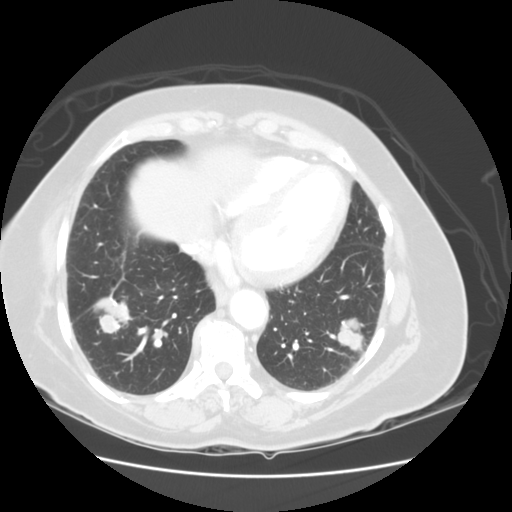
One axial slice (35 of 114, counting up from the lowest) of a chest CT acquired at 120 kVp with the STANDARD kernel; the image is 360 mm wide and the slice is 2.50 mm thick.
Two pulmonary nodules are outlined on this slice; from the image's left to its right: (1) Pulmonary nodule at left=92, top=288, right=133, bottom=335 (box = the union of the readers' outlines on this slice), outlined by three of the four readers; longest diameter on this slice 26.2–32.6 mm across the three outlines. The readers' ratings, as ranges where they differ, for the whole nodule: texture 5/5 (solid), all three readers agreeing; margin from 4/5 to 5/5 (circumscribed) across the three readers; sphericity from 3/5 (ovoid) to 4/5 across the three readers; calcification absent from all three readers; internal structure soft tissue, all three readers agreeing; subtlety 5/5, all three readers agreeing; malignancy likelihood rated between 3 and 5 out of 5 by the three readers. (2) Pulmonary nodule at left=336, top=319, right=364, bottom=352 (box = the union of the readers' outlines on this slice), outlined by two of the four readers; longest diameter on this slice 21.7–24.9 mm across the two outlines. Ratings across the readers, for the whole nodule: texture 5/5 (solid), both readers agreeing; margin 4/5 from both readers; sphericity 3/5 (ovoid), both readers agreeing; calcification absent, both readers agreeing; internal structure soft tissue from both readers; subtlety 5/5 from both readers; malignancy likelihood 5/5 from both readers. Scale key (1–5): texture non-solid→solid, margin indistinct→circumscribed, sphericity linear→round, subtlety extremely subtle→obvious, malignancy likelihood highly unlikely→highly suspicious of cancer. Box edges are in pixels from the top-left corner of the image.